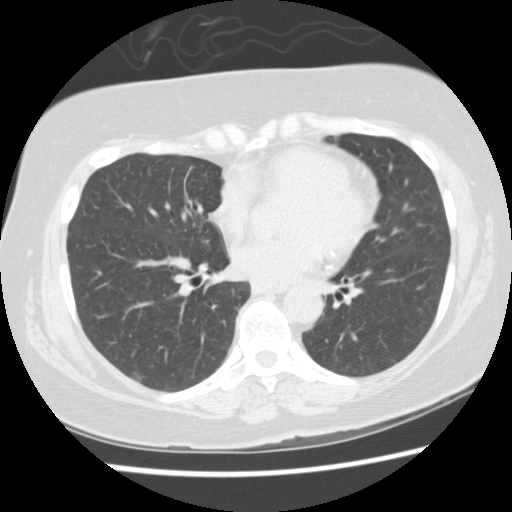
Axial slice 58 of 145 of a chest CT (slice 1 is the lowest), reconstructed with the STANDARD kernel at 120 kVp; 2.50 mm slice thickness and 320 mm image width.
Pulmonary nodule outlined by one of the four readers; box left=131, top=372, right=146, bottom=383 (that reader's outline on this slice); longest diameter on this slice 9.5 mm. That reader's ratings, for the whole nodule: texture 1/5 (non-solid); margin 3/5; sphericity 3/5 (ovoid); calcification absent; internal structure soft tissue; subtlety 5/5; malignancy likelihood 2/5. Scale key (1–5): texture non-solid→solid, margin indistinct→circumscribed, sphericity linear→round, subtlety extremely subtle→obvious, malignancy likelihood highly unlikely→highly suspicious of cancer. Box edges are in pixels from the top-left corner of the image.